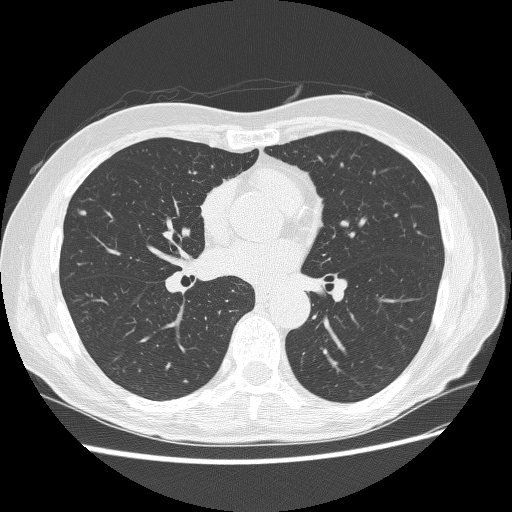
One axial slice (136 of 280, counting up from the lowest) of a chest CT acquired at 120 kVp with the BONE kernel; the image is 360 mm wide and the slice is 1.25 mm thick.
Pulmonary nodule at left=78, top=209, right=87, bottom=216 (box = the union of the readers' outlines on this slice), outlined by three of the four readers; longest diameter on this slice 5.9 mm on average over the three outlines (5.1–6.7 mm). Ratings, by the readers' most common answer with dissent counted, for the whole nodule: texture 5/5 (solid) from all three readers; most readers (two of three) put margin at 4/5, others 3/5 (one); sphericity 3/5 (ovoid) by two of three readers; the rest gave 2/5 (one); calcification absent from all three readers; internal structure soft tissue, all three readers agreeing; subtlety split among the readers: 3/5 (one), 4/5 (one), 5/5 (one); malignancy likelihood 3/5 by two of three readers; the rest gave 4/5 (one). Scale key (1–5): texture non-solid→solid, margin indistinct→circumscribed, sphericity linear→round, subtlety extremely subtle→obvious, malignancy likelihood highly unlikely→highly suspicious of cancer. Box edges are in pixels from the top-left corner of the image.